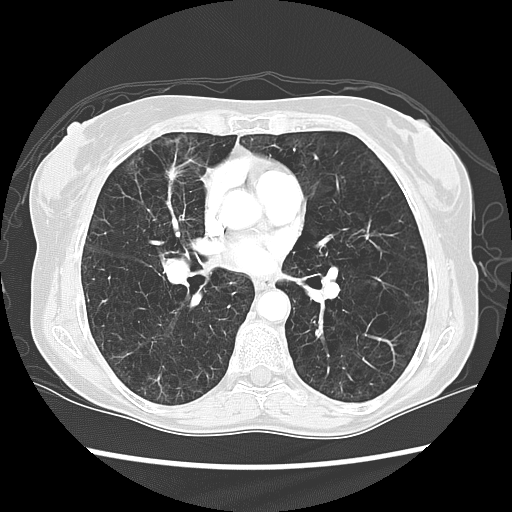
Axial slice 64 of 127 of a chest CT (slice 1 is the lowest), reconstructed with the LUNG kernel at 120 kVp; 2.50 mm slice thickness and 330 mm image width.
Pulmonary nodule outlined by two of the four readers; box left=164, top=164, right=183, bottom=187 (the union of the readers' outlines on this slice); the two outlines give a longest diameter on this slice between 9.5 and 14.9 mm. The readers' ratings, as ranges where they differ, for the whole nodule: texture 5/5 (solid), both readers agreeing; margin from 2/5 to 3/5 across the two readers; sphericity from 1/5 (linear) to 2/5 across the two readers; calcification absent, both readers agreeing; internal structure soft tissue, both readers agreeing; subtlety 5/5 from both readers; malignancy likelihood 3–4/5 (the readers disagree). Scale key (1–5): texture non-solid→solid, margin indistinct→circumscribed, sphericity linear→round, subtlety extremely subtle→obvious, malignancy likelihood highly unlikely→highly suspicious of cancer. Box edges are in pixels from the top-left corner of the image.